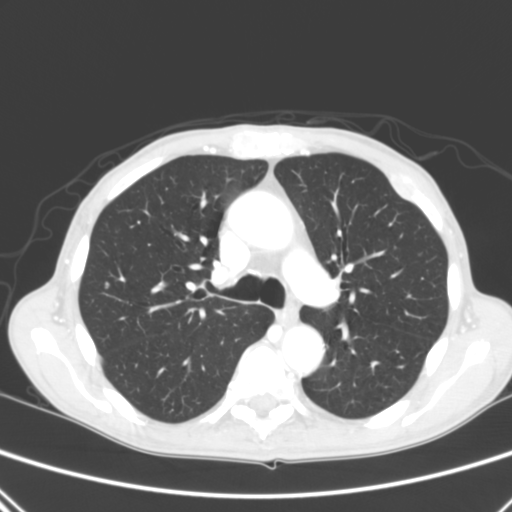
Chest CT, axial plane, 120 kVp, kernel B. Slice 187/290 from the bottom of the scan; thickness 2.00 mm; image width 327 mm.
Pulmonary nodule outlined by two of the four readers; box left=105, top=282, right=109, bottom=289 (the union of the readers' outlines on this slice); longest diameter on this slice 4.0 mm on average over the two outlines (3.4–4.6 mm). Ratings, by the readers' most common answer with dissent counted, for the whole nodule: texture split among the readers: 2/5 (one), 5/5 (solid) (one); margin split among the readers: 2/5 (one), 5/5 (circumscribed) (one); sphericity split among the readers: 4/5 (one), 5/5 (round) (one); calcification absent, both readers agreeing; internal structure soft tissue from both readers; subtlety split among the readers: 4/5 (one), 5/5 (one); malignancy likelihood 3/5 from both readers. Scale key (1–5): texture non-solid→solid, margin indistinct→circumscribed, sphericity linear→round, subtlety extremely subtle→obvious, malignancy likelihood highly unlikely→highly suspicious of cancer. Box edges are in pixels from the top-left corner of the image.